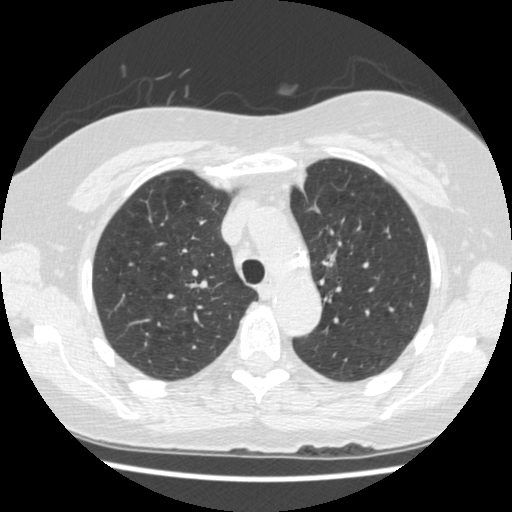
One axial slice (346 of 474, counting up from the lowest) of a chest CT acquired at 120 kVp with the STANDARD kernel; the image is 320 mm wide and the slice is 1.25 mm thick.
Pulmonary nodule outlined by one of the four readers; box left=322, top=250, right=336, bottom=267 (that reader's outline on this slice); longest diameter on this slice 12.4 mm. Ratings by that reader, for the whole nodule: texture 1/5 (non-solid); margin 2/5; sphericity 3/5 (ovoid); calcification absent; internal structure soft tissue; subtlety 3/5; malignancy likelihood 2/5. Scale key (1–5): texture non-solid→solid, margin indistinct→circumscribed, sphericity linear→round, subtlety extremely subtle→obvious, malignancy likelihood highly unlikely→highly suspicious of cancer. Box edges are in pixels from the top-left corner of the image.